Chest CT, axial plane, 120 kVp, kernel STANDARD. Slice 328/481 from the bottom of the scan; thickness 1.25 mm; image width 340 mm.
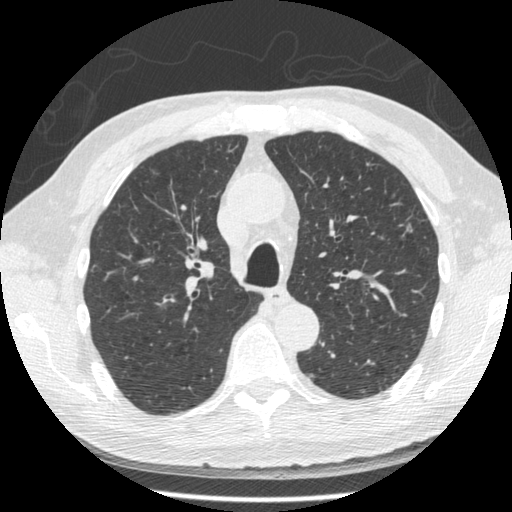
Pulmonary nodule outlined by two of the four readers, one of them on this slice; box left=366, top=162, right=371, bottom=166 (the one reader's outline on this slice); longest diameter on this slice 3.9 mm. Median ratings and the readers' spread, for the whole nodule: texture 3/5 (part-solid) at the median of two readers, spread 2/5 to 4/5; margin 2.5/5 at the median of two readers, spread 1/5 (indistinct) to 4/5; median sphericity 2.5/5 (readers ranged 2/5 to 3/5 (ovoid)); calcification absent, both readers agreeing; internal structure soft tissue from both readers; median subtlety 3/5 (readers ranged 2–4); malignancy likelihood 2/5 at the median of two readers, spread 1–3. Scale key (1–5): texture non-solid→solid, margin indistinct→circumscribed, sphericity linear→round, subtlety extremely subtle→obvious, malignancy likelihood highly unlikely→highly suspicious of cancer. Box edges are in pixels from the top-left corner of the image.